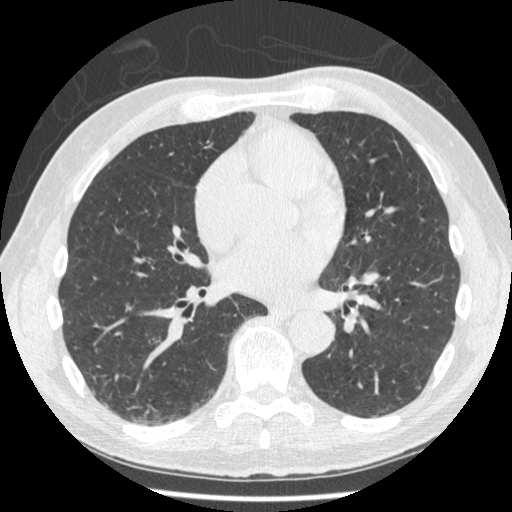
Axial chest CT slice 210 of 481 (counted from the lowest slice); 1.25 mm thick, image width 340 mm. No nodule 3 mm or larger was outlined here by any reader.
Tube voltage 120 kVp; convolution kernel STANDARD.